Chest CT, axial plane, 120 kVp, kernel STANDARD. Slice 113/206 from the bottom of the scan; thickness 1.25 mm; image width 460 mm.
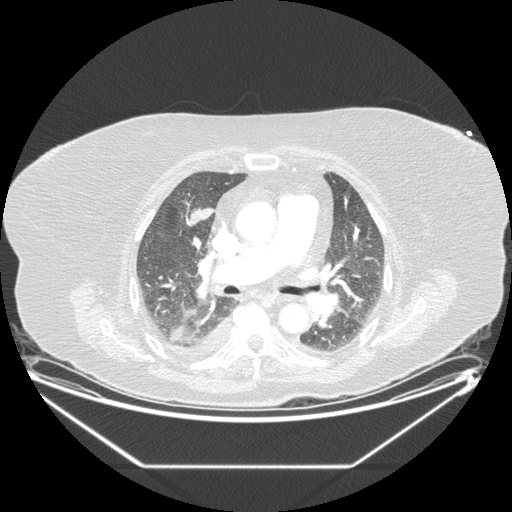
Pulmonary nodule outlined by three of the four readers; box left=188, top=208, right=214, bottom=225 (the union of the readers' outlines on this slice); median longest diameter on this slice 24.4 mm (readers' outlines 23.4–27.0 mm). Median ratings and the readers' spread, for the whole nodule: texture 5/5 (solid) at the median of three readers, spread 1/5 (non-solid) to 5/5 (solid); margin 4/5, all three readers agreeing; median sphericity 3/5 (ovoid) (readers ranged 2/5 to 3/5 (ovoid)); calcification absent from all three readers; internal structure soft tissue, all three readers agreeing; median subtlety 5/5 (readers ranged 4–5); median malignancy likelihood 5/5 (readers ranged 3–5). Scale key (1–5): texture non-solid→solid, margin indistinct→circumscribed, sphericity linear→round, subtlety extremely subtle→obvious, malignancy likelihood highly unlikely→highly suspicious of cancer. Box edges are in pixels from the top-left corner of the image.